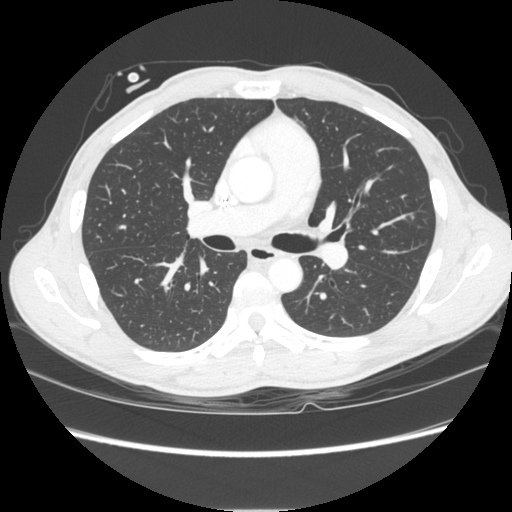
Axial slice 153 of 261 of a chest CT (slice 1 is the lowest), reconstructed with the STANDARD kernel at 120 kVp; 1.25 mm slice thickness and 350 mm image width.
Pulmonary nodule outlined by all four readers, two of them on this slice; box left=410, top=214, right=415, bottom=221 (the union of the readers' outlines on this slice); longest diameter on this slice 4.8–4.9 mm across the two outlines. The readers' ratings, as ranges where they differ, for the whole nodule: texture 5/5 (solid) from all four readers; margin 5/5 (circumscribed) from all four readers; sphericity from 3/5 (ovoid) to 5/5 (round) across the four readers; calcification absent from all four readers; internal structure soft tissue, all four readers agreeing; subtlety rated between 3 and 4 out of 5 by the four readers; malignancy likelihood rated between 2 and 4 out of 5 by the four readers. Scale key (1–5): texture non-solid→solid, margin indistinct→circumscribed, sphericity linear→round, subtlety extremely subtle→obvious, malignancy likelihood highly unlikely→highly suspicious of cancer. Box edges are in pixels from the top-left corner of the image.